Chest CT, axial plane, 120 kVp, kernel D. Slice 161/278 from the bottom of the scan; thickness 1.00 mm; image width 416 mm.
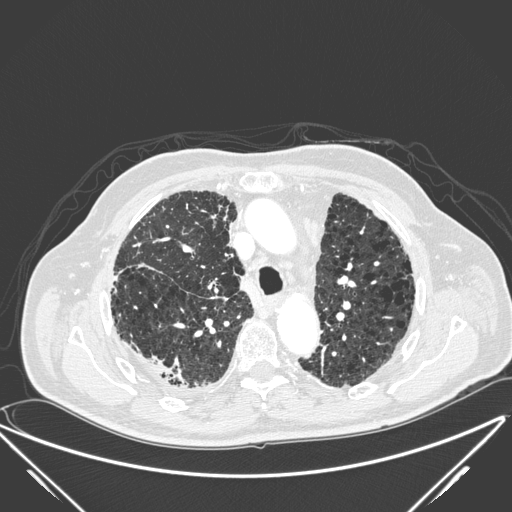
Pulmonary nodule, outlined by all four readers, two of them on this slice. Box on this slice left=149, top=356, right=183, bottom=380, the union of the readers' outlines on this slice; median longest diameter on this slice 31.4 mm (readers' outlines 31.4 mm). Ratings, median across the readers with their spread, for the whole nodule: texture 5/5 (solid) from all four readers; median margin 2.5/5 (readers ranged 1/5 (indistinct) to 5/5 (circumscribed)); sphericity 2/5 at the median of four readers, spread 2/5 to 5/5 (round); calcification absent from all four readers; internal structure soft tissue from all four readers; median subtlety 4.5/5 (readers ranged 4–5); median malignancy likelihood 4.5/5 (readers ranged 3–5). Scale key (1–5): texture non-solid→solid, margin indistinct→circumscribed, sphericity linear→round, subtlety extremely subtle→obvious, malignancy likelihood highly unlikely→highly suspicious of cancer. Box edges are in pixels from the top-left corner of the image.